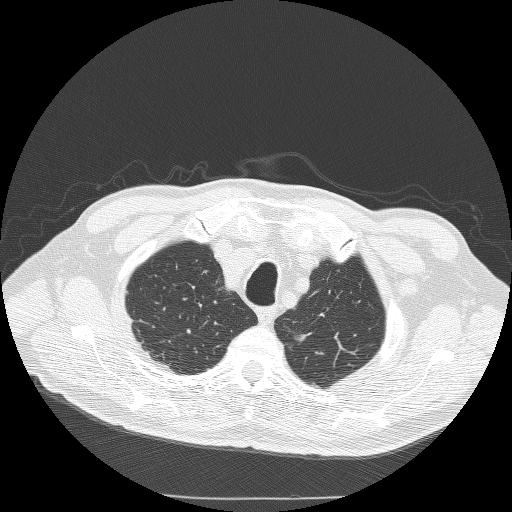
Axial slice 210 of 240 of a chest CT (slice 1 is the lowest), reconstructed with the BONE kernel at 120 kVp; 1.25 mm slice thickness and 360 mm image width.
Pulmonary nodule at left=294, top=335, right=305, bottom=341 (box = the union of the readers' outlines on this slice), outlined by two of the four readers; longest diameter on this slice 7.5 mm on average over the two outlines (7.3–7.6 mm). The readers' prevailing ratings and who disagreed, for the whole nodule: texture split among the readers: 4/5 (one), 5/5 (solid) (one); margin split among the readers: 2/5 (one), 4/5 (one); sphericity 3/5 (ovoid) from both readers; calcification absent, both readers agreeing; internal structure soft tissue, both readers agreeing; subtlety split among the readers: 2/5 (one), 4/5 (one); malignancy likelihood split among the readers: 3/5 (one), 4/5 (one). Scale key (1–5): texture non-solid→solid, margin indistinct→circumscribed, sphericity linear→round, subtlety extremely subtle→obvious, malignancy likelihood highly unlikely→highly suspicious of cancer. Box edges are in pixels from the top-left corner of the image.